Chest CT, axial plane, 140 kVp, kernel BONE. Slice 43/136 from the bottom of the scan; thickness 2.50 mm; image width 331 mm.
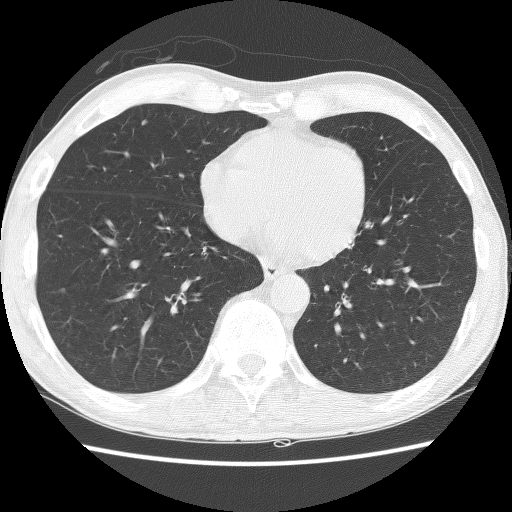
Pulmonary nodule, outlined by two of the four readers. Box on this slice left=141, top=119, right=148, bottom=125, the union of the readers' outlines on this slice; longest diameter on this slice 4.5 mm on average over the two outlines (4.1–4.9 mm). The readers' prevailing ratings and who disagreed, for the whole nodule: texture split among the readers: 3/5 (part-solid) (one), 5/5 (solid) (one); margin split among the readers: 2/5 (one), 3/5 (one); sphericity split among the readers: 3/5 (ovoid) (one), 4/5 (one); calcification absent from both readers; internal structure soft tissue from both readers; subtlety split among the readers: 2/5 (one), 3/5 (one); malignancy likelihood split among the readers: 1/5 (one), 2/5 (one). Scale key (1–5): texture non-solid→solid, margin indistinct→circumscribed, sphericity linear→round, subtlety extremely subtle→obvious, malignancy likelihood highly unlikely→highly suspicious of cancer. Box edges are in pixels from the top-left corner of the image.